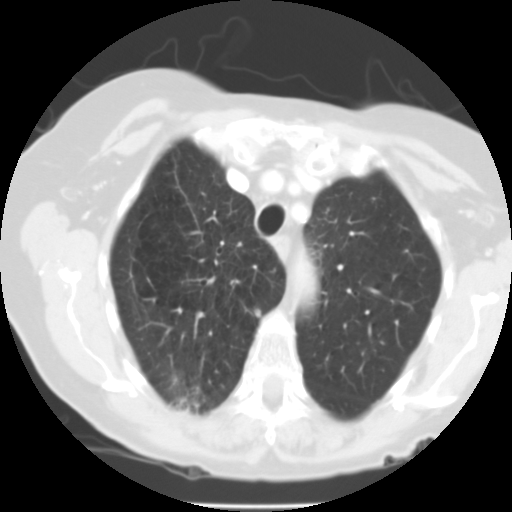
Chest CT, axial plane, 135 kVp, kernel FC01. Slice 78/101 from the bottom of the scan; thickness 3.00 mm; image width 286 mm.
Pulmonary nodule outlined by three of the four readers; box left=253, top=307, right=263, bottom=319 (the union of the readers' outlines on this slice); median longest diameter on this slice 5.7 mm (readers' outlines 4.6–6.8 mm). Ratings, median across the readers with their spread, for the whole nodule: texture 3/5 (part-solid) at the median of three readers, spread 3/5 (part-solid) to 5/5 (solid); median margin 3/5 (readers ranged 2/5 to 4/5); median sphericity 4/5 (readers ranged 3/5 (ovoid) to 4/5); calcification absent, all three readers agreeing; internal structure soft tissue, all three readers agreeing; median subtlety 2/5 (readers ranged 2–4); malignancy likelihood 3/5 from all three readers. Scale key (1–5): texture non-solid→solid, margin indistinct→circumscribed, sphericity linear→round, subtlety extremely subtle→obvious, malignancy likelihood highly unlikely→highly suspicious of cancer. Box edges are in pixels from the top-left corner of the image.